Axial slice 104 of 300 of a chest CT (slice 1 is the lowest), reconstructed with the C kernel at 120 kVp; 2.00 mm slice thickness and 366 mm image width.
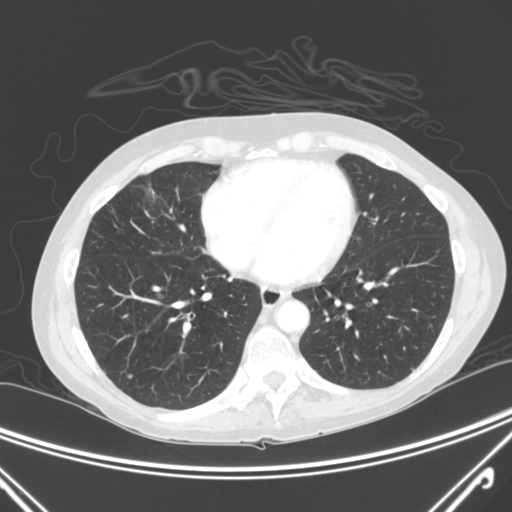
Pulmonary nodule outlined by three of the four readers; box left=127, top=374, right=133, bottom=380 (the union of the readers' outlines on this slice); longest diameter on this slice 4.8 mm on average over the three outlines (4.6–5.2 mm). Ratings, by the readers' most common answer with dissent counted, for the whole nodule: texture 5/5 (solid) from all three readers; margin 4/5 by two of three readers; the rest gave 5/5 (circumscribed) (one); most readers (two of three) put sphericity at 5/5 (round), others 4/5 (one); calcification absent from all three readers; internal structure soft tissue from all three readers; subtlety split among the readers: 3/5 (one), 4/5 (one), 5/5 (one); most readers (two of three) put malignancy likelihood at 3/5, others 2/5 (one). Scale key (1–5): texture non-solid→solid, margin indistinct→circumscribed, sphericity linear→round, subtlety extremely subtle→obvious, malignancy likelihood highly unlikely→highly suspicious of cancer. Box edges are in pixels from the top-left corner of the image.